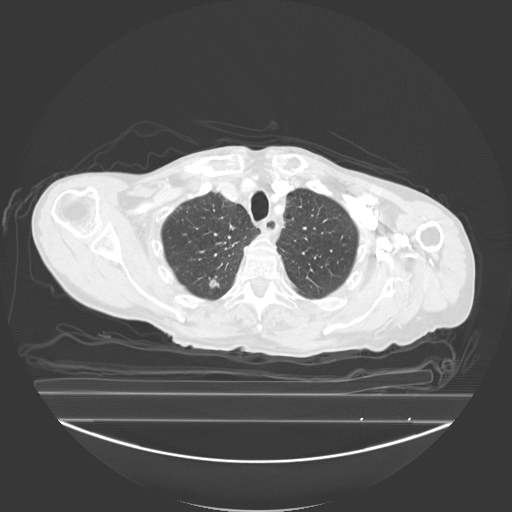
One axial slice (220 of 278, counting up from the lowest) of a chest CT acquired at 130 kVp with the B40s kernel; the image is 500 mm wide and the slice is 3.00 mm thick.
Pulmonary nodule at left=209, top=279, right=219, bottom=288 (box = the union of the readers' outlines on this slice), outlined by all four readers; longest diameter on this slice 9.5 mm on average over the four outlines (8.4–10.9 mm). The readers' prevailing ratings and who disagreed, for the whole nodule: texture split among the readers: 4/5 (two), 5/5 (solid) (two); margin 4/5 by three of four readers; the rest gave 2/5 (one); sphericity 3/5 (ovoid) by two of four readers; the rest gave 4/5 (one), 5/5 (round) (one); calcification absent from all four readers; internal structure soft tissue, all four readers agreeing; subtlety split among the readers: 4/5 (two), 5/5 (two); malignancy likelihood 4/5 by two of four readers; the rest gave 2/5 (one), 3/5 (one). Scale key (1–5): texture non-solid→solid, margin indistinct→circumscribed, sphericity linear→round, subtlety extremely subtle→obvious, malignancy likelihood highly unlikely→highly suspicious of cancer. Box edges are in pixels from the top-left corner of the image.